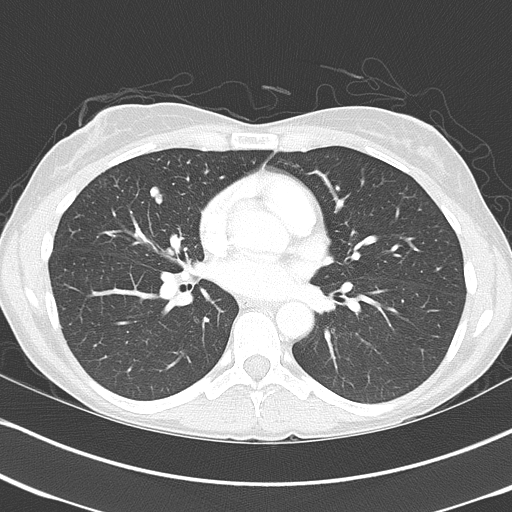
Axial chest CT slice 206 of 368 (counted from the lowest slice); tube voltage 120 kVp, convolution kernel B70f; slices 2.00 mm thick, image width 319 mm.
Pulmonary nodule, outlined by all four readers. Box on this slice left=149, top=186, right=163, bottom=205, the union of the readers' outlines on this slice; median longest diameter on this slice 12.3 mm (readers' outlines 11.7–13.1 mm). Median ratings and the readers' spread, for the whole nodule: median texture 5/5 (solid) (readers ranged 4/5 to 5/5 (solid)); margin 4.5/5 at the median of four readers, spread 3/5 to 5/5 (circumscribed); median sphericity 2.5/5 (readers ranged 2/5 to 3/5 (ovoid)); calcification: absent (two), non-central calcification (one), solid calcification (one); internal structure soft tissue from all four readers; subtlety 5/5 from all four readers; median malignancy likelihood 3.5/5 (readers ranged 2–4). Scale key (1–5): texture non-solid→solid, margin indistinct→circumscribed, sphericity linear→round, subtlety extremely subtle→obvious, malignancy likelihood highly unlikely→highly suspicious of cancer. Box edges are in pixels from the top-left corner of the image.